Axial chest CT slice 165 of 197 (counted from the lowest slice); tube voltage 120 kVp, convolution kernel STANDARD; slices 1.25 mm thick, image width 440 mm.
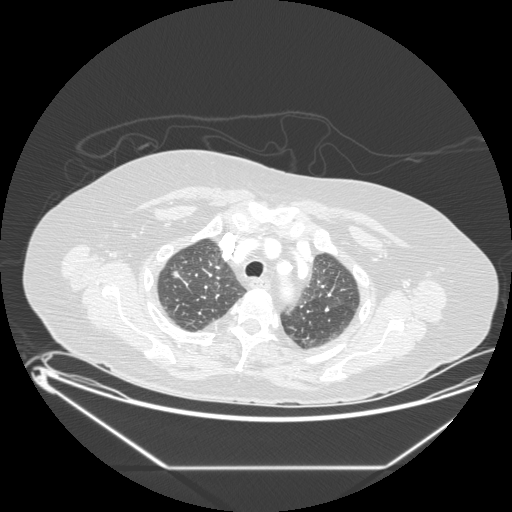
Pulmonary nodule at left=172, top=271, right=180, bottom=278 (box = the union of the readers' outlines on this slice), outlined by all four readers; longest diameter on this slice 6.0 mm on average over the four outlines (5.0–8.1 mm). The readers' prevailing ratings and who disagreed, for the whole nodule: texture 5/5 (solid) by three of four readers; the rest gave 3/5 (part-solid) (one); margin 5/5 (circumscribed) by two of four readers; the rest gave 2/5 (one), 4/5 (one); sphericity split among the readers: 4/5 (two), 5/5 (round) (two); calcification absent from all four readers; internal structure soft tissue by three of four readers, air (one); subtlety 4/5 by two of four readers; the rest gave 3/5 (one), 5/5 (one); malignancy likelihood split among the readers: 2/5 (two), 4/5 (two). Scale key (1–5): texture non-solid→solid, margin indistinct→circumscribed, sphericity linear→round, subtlety extremely subtle→obvious, malignancy likelihood highly unlikely→highly suspicious of cancer. Box edges are in pixels from the top-left corner of the image.